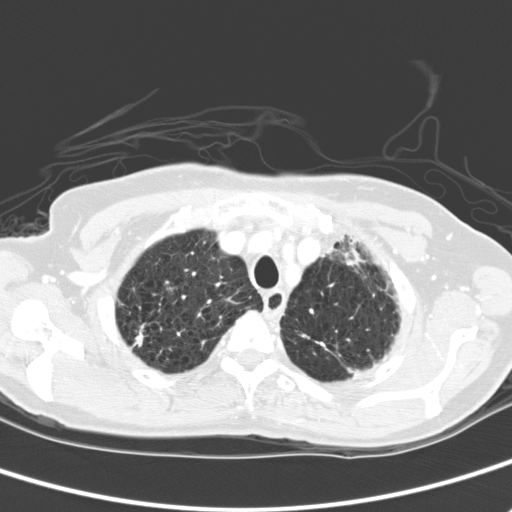
One axial slice (218 of 280, counting up from the lowest) of a chest CT acquired at 120 kVp with the D kernel; the image is 314 mm wide and the slice is 2.00 mm thick.
Pulmonary nodule outlined by all four readers; box left=132, top=323, right=146, bottom=348 (the union of the readers' outlines on this slice); longest diameter on this slice 14.6 mm on average over the four outlines (9.9–17.0 mm). The readers' prevailing ratings and who disagreed, for the whole nodule: texture 5/5 (solid) by two of four readers; the rest gave 3/5 (part-solid) (one), 4/5 (one); margin 1/5 (indistinct) by two of four readers; the rest gave 4/5 (one), 5/5 (circumscribed) (one); sphericity 2/5 by two of four readers; the rest gave 3/5 (ovoid) (one), 4/5 (one); calcification absent, all four readers agreeing; internal structure soft tissue from all four readers; subtlety 5/5 by two of four readers; the rest gave 2/5 (one), 4/5 (one); malignancy likelihood 4/5 by two of four readers; the rest gave 3/5 (one), 5/5 (one). Scale key (1–5): texture non-solid→solid, margin indistinct→circumscribed, sphericity linear→round, subtlety extremely subtle→obvious, malignancy likelihood highly unlikely→highly suspicious of cancer. Box edges are in pixels from the top-left corner of the image.